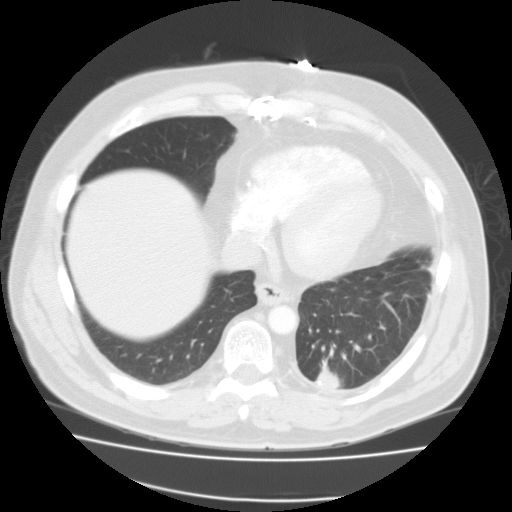
One axial slice (45 of 115, counting up from the lowest) of a chest CT acquired at 135 kVp with the FC01 kernel; the image is 400 mm wide and the slice is 3.00 mm thick.
Pulmonary nodule, outlined by all four readers. Box on this slice left=315, top=359, right=340, bottom=389, the union of the readers' outlines on this slice; longest diameter on this slice 17.8–25.9 mm across the four outlines. Ratings across the readers, for the whole nodule: texture from 4/5 to 5/5 (solid) across the four readers; margin from 2/5 to 4/5 across the four readers; sphericity from 2/5 to 4/5 across the four readers; calcification split among the readers: non-central calcification (two), absent (two); internal structure soft tissue from all four readers; subtlety 5/5, all four readers agreeing; malignancy likelihood 2–5/5 (the readers disagree). Scale key (1–5): texture non-solid→solid, margin indistinct→circumscribed, sphericity linear→round, subtlety extremely subtle→obvious, malignancy likelihood highly unlikely→highly suspicious of cancer. Box edges are in pixels from the top-left corner of the image.